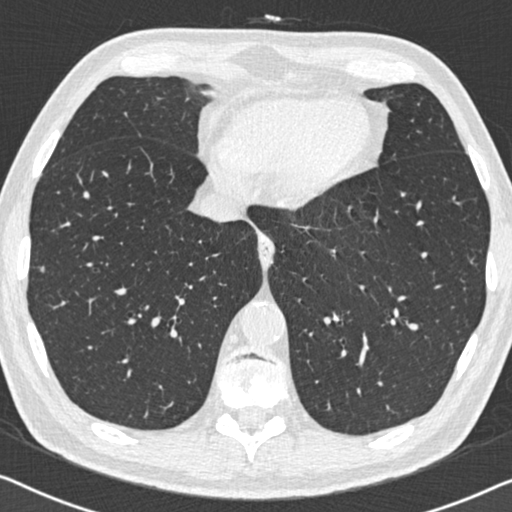
One axial slice (206 of 558, counting up from the lowest) of a chest CT acquired at 120 kVp with the B30f kernel; the image is 332 mm wide and the slice is 0.75 mm thick.
Pulmonary nodule, outlined by all four readers. Box on this slice left=40, top=266, right=44, bottom=273, the union of the readers' outlines on this slice; longest diameter on this slice 2.1–4.7 mm across the four outlines. The readers' ratings, as ranges where they differ, for the whole nodule: texture 5/5 (solid), all four readers agreeing; margin from 4/5 to 5/5 (circumscribed) across the four readers; sphericity 5/5 (round), all four readers agreeing; calcification absent from all four readers; internal structure soft tissue, all four readers agreeing; subtlety rated between 3 and 5 out of 5 by the four readers; malignancy likelihood from 2/5 to 4/5 across the four readers. Scale key (1–5): texture non-solid→solid, margin indistinct→circumscribed, sphericity linear→round, subtlety extremely subtle→obvious, malignancy likelihood highly unlikely→highly suspicious of cancer. Box edges are in pixels from the top-left corner of the image.